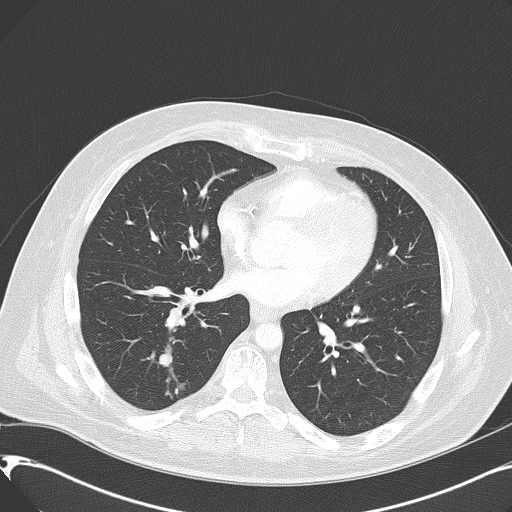
Axial slice 245 of 416 of a chest CT (slice 1 is the lowest), reconstructed with the B70f kernel at 120 kVp; 2.00 mm slice thickness and 370 mm image width.
Pulmonary nodule, outlined by two of the four readers. Box on this slice left=159, top=353, right=173, bottom=367, the union of the readers' outlines on this slice; median longest diameter on this slice 10.8 mm (readers' outlines 10.7–10.8 mm). Ratings, median across the readers with their spread, for the whole nodule: texture 5/5 (solid) from both readers; median margin 4.5/5 (readers ranged 4/5 to 5/5 (circumscribed)); sphericity 4/5, both readers agreeing; calcification absent from both readers; internal structure soft tissue, both readers agreeing; median subtlety 4.5/5 (readers ranged 4–5); malignancy likelihood 4.5/5 at the median of two readers, spread 4–5. Scale key (1–5): texture non-solid→solid, margin indistinct→circumscribed, sphericity linear→round, subtlety extremely subtle→obvious, malignancy likelihood highly unlikely→highly suspicious of cancer. Box edges are in pixels from the top-left corner of the image.